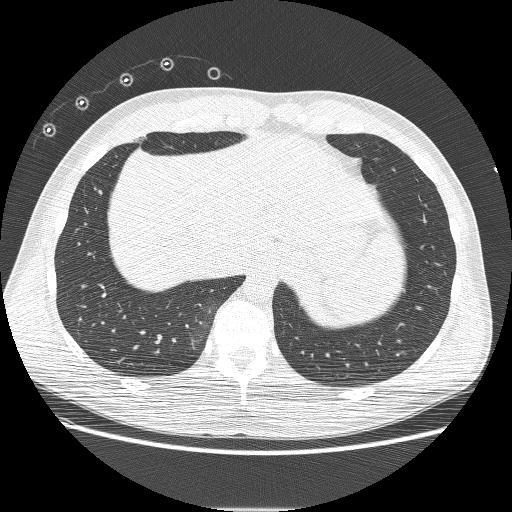
Slice 46/230 of a chest CT, counting up from the lowest; image width 375 mm, slice thickness 1.25 mm. Pulmonary nodule outlined by two of the four readers; box left=98, top=190, right=103, bottom=195 (the union of the readers' outlines on this slice); the two outlines give a longest diameter on this slice between 3.1 and 4.3 mm. The readers' ratings, as ranges where they differ, for the whole nodule: texture 5/5 (solid), both readers agreeing; margin from 4/5 to 5/5 (circumscribed) across the two readers; sphericity from 2/5 to 3/5 (ovoid) across the two readers; calcification absent, both readers agreeing; internal structure soft tissue, both readers agreeing; subtlety 1–3/5 (the readers disagree); malignancy likelihood from 2/5 to 3/5 across the two readers. Scale key (1–5): texture non-solid→solid, margin indistinct→circumscribed, sphericity linear→round, subtlety extremely subtle→obvious, malignancy likelihood highly unlikely→highly suspicious of cancer. Box edges are in pixels from the top-left corner of the image.
Scan settings: 120 kVp, BONE reconstruction kernel.